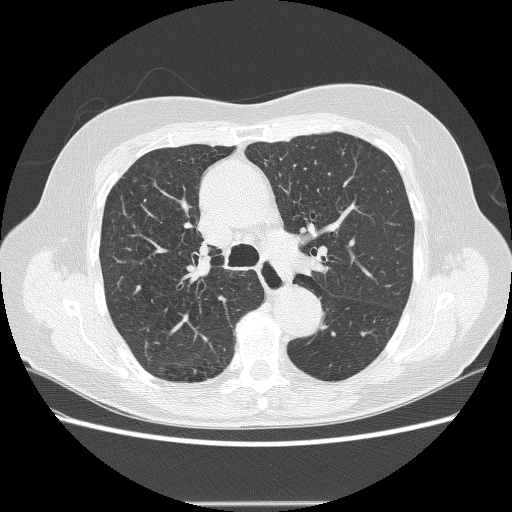
One axial slice (162 of 246, counting up from the lowest) of a chest CT acquired at 120 kVp with the BONE kernel; the image is 360 mm wide and the slice is 1.25 mm thick.
No nodule 3 mm or larger was outlined here by any reader.